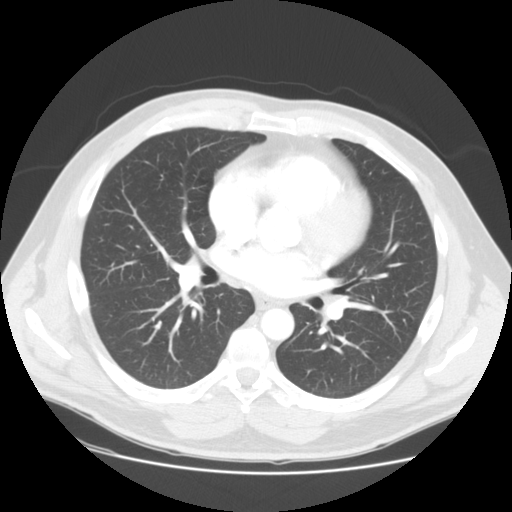
Axial slice 83 of 139 of a chest CT (slice 1 is the lowest), reconstructed with the STANDARD kernel at 120 kVp; 2.50 mm slice thickness and 380 mm image width.
None of the four readers outlined a nodule of 3 mm or more on this slice.